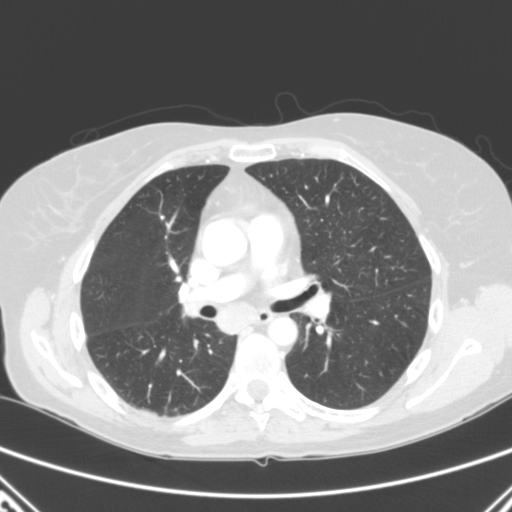
One axial slice (159 of 280, counting up from the lowest) of a chest CT acquired at 120 kVp with the B kernel; the image is 346 mm wide and the slice is 2.00 mm thick.
Pulmonary nodule, outlined by one of the four readers. Box on this slice left=161, top=215, right=165, bottom=219, that reader's outline on this slice; longest diameter on this slice 3.4 mm. That reader's ratings, for the whole nodule: texture 5/5 (solid); margin 5/5 (circumscribed); sphericity 5/5 (round); calcification solid calcification; internal structure soft tissue; subtlety 3/5; malignancy likelihood 1/5. Scale key (1–5): texture non-solid→solid, margin indistinct→circumscribed, sphericity linear→round, subtlety extremely subtle→obvious, malignancy likelihood highly unlikely→highly suspicious of cancer. Box edges are in pixels from the top-left corner of the image.